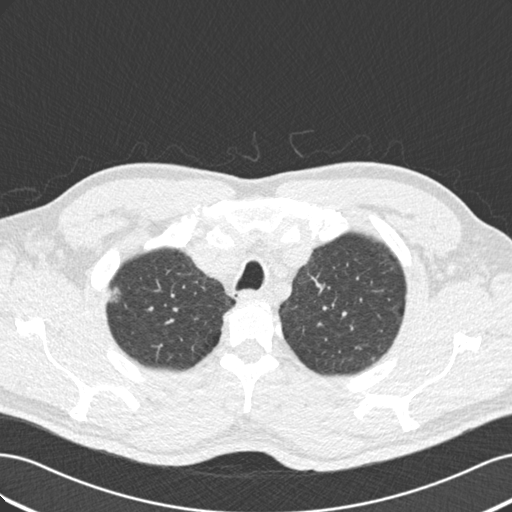
This is axial slice 152 of 187 (slice 1 is the lowest) of a chest CT; the image is 360 mm wide and the slice is 2.00 mm thick. Pulmonary nodule at left=108, top=287, right=120, bottom=303 (box = the union of the readers' outlines on this slice), outlined by all four readers; longest diameter on this slice 11.7 mm on average over the four outlines (10.5–12.6 mm). The readers' prevailing ratings and who disagreed, for the whole nodule: texture split among the readers: 4/5 (two), 5/5 (solid) (two); margin split among the readers: 2/5 (one), 3/5 (one), 4/5 (one), 5/5 (circumscribed) (one); sphericity 4/5 by two of four readers; the rest gave 2/5 (one), 5/5 (round) (one); calcification absent, all four readers agreeing; internal structure soft tissue from all four readers; subtlety 5/5 from all four readers; most readers (three of four) put malignancy likelihood at 5/5, others 3/5 (one). Scale key (1–5): texture non-solid→solid, margin indistinct→circumscribed, sphericity linear→round, subtlety extremely subtle→obvious, malignancy likelihood highly unlikely→highly suspicious of cancer. Box edges are in pixels from the top-left corner of the image.
Tube voltage 120 kVp; convolution kernel B30f.